Axial chest CT slice 324 of 413 (counted from the lowest slice); tube voltage 120 kVp, convolution kernel STANDARD; slices 1.25 mm thick, image width 360 mm.
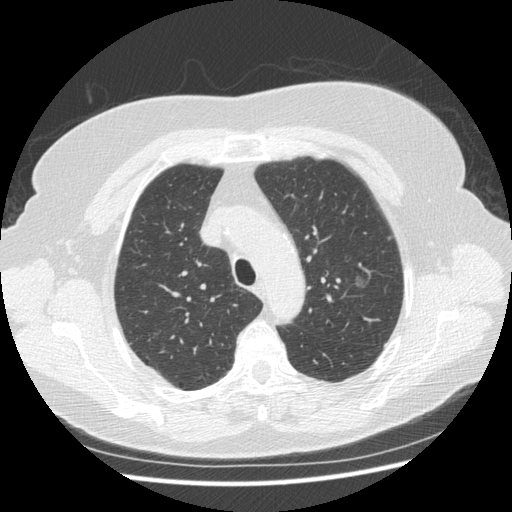
Pulmonary nodule at left=355, top=276, right=364, bottom=286 (box = the one reader's outline on this slice), outlined by two of the four readers, one of them on this slice; longest diameter on this slice 8.2 mm. Median ratings and the readers' spread, for the whole nodule: texture 1/5 (non-solid), both readers agreeing; margin 2/5 at the median of two readers, spread 1/5 (indistinct) to 3/5; sphericity 4.5/5 at the median of two readers, spread 4/5 to 5/5 (round); calcification absent, both readers agreeing; internal structure soft tissue from both readers; median subtlety 2.5/5 (readers ranged 1–4); malignancy likelihood 3.5/5 at the median of two readers, spread 3–4. Scale key (1–5): texture non-solid→solid, margin indistinct→circumscribed, sphericity linear→round, subtlety extremely subtle→obvious, malignancy likelihood highly unlikely→highly suspicious of cancer. Box edges are in pixels from the top-left corner of the image.